Axial slice 190 of 258 of a chest CT (slice 1 is the lowest), reconstructed with the STANDARD kernel at 120 kVp; 1.25 mm slice thickness and 440 mm image width.
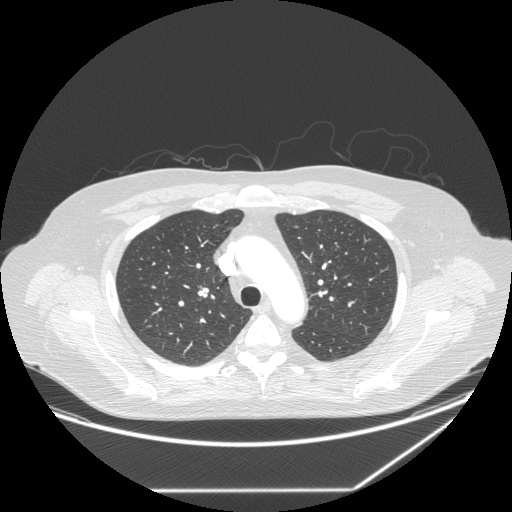
Pulmonary nodule, outlined by one of the four readers. Box on this slice left=337, top=245, right=341, bottom=248, that reader's outline on this slice; longest diameter on this slice 4.3 mm. Ratings by that reader, for the whole nodule: texture 5/5 (solid); margin 5/5 (circumscribed); sphericity 5/5 (round); calcification absent; internal structure soft tissue; subtlety 3/5; malignancy likelihood 2/5. Scale key (1–5): texture non-solid→solid, margin indistinct→circumscribed, sphericity linear→round, subtlety extremely subtle→obvious, malignancy likelihood highly unlikely→highly suspicious of cancer. Box edges are in pixels from the top-left corner of the image.